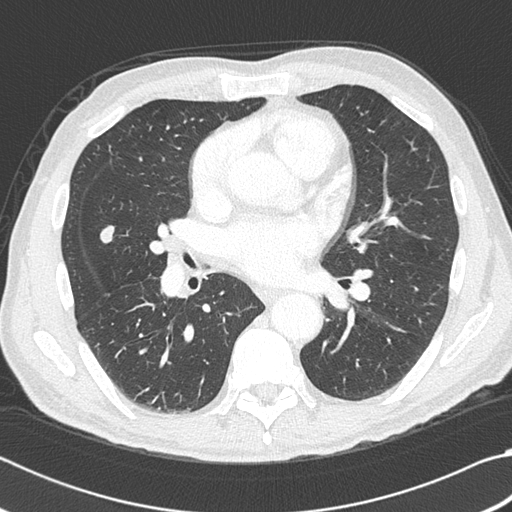
Axial slice 210 of 383 of a chest CT (slice 1 is the lowest), reconstructed with the B45f kernel at 120 kVp; 1.00 mm slice thickness and 340 mm image width.
Pulmonary nodule, outlined by all four readers. Box on this slice left=99, top=224, right=115, bottom=244, the union of the readers' outlines on this slice; the four outlines give a longest diameter on this slice between 13.4 and 14.0 mm. The readers' ratings, as ranges where they differ, for the whole nodule: texture 5/5 (solid), all four readers agreeing; margin from 4/5 to 5/5 (circumscribed) across the four readers; sphericity from 3/5 (ovoid) to 5/5 (round) across the four readers; calcification: absent (three), solid calcification (one); internal structure soft tissue from all four readers; subtlety rated between 4 and 5 out of 5 by the four readers; malignancy likelihood 1–5/5 (the readers disagree). Scale key (1–5): texture non-solid→solid, margin indistinct→circumscribed, sphericity linear→round, subtlety extremely subtle→obvious, malignancy likelihood highly unlikely→highly suspicious of cancer. Box edges are in pixels from the top-left corner of the image.